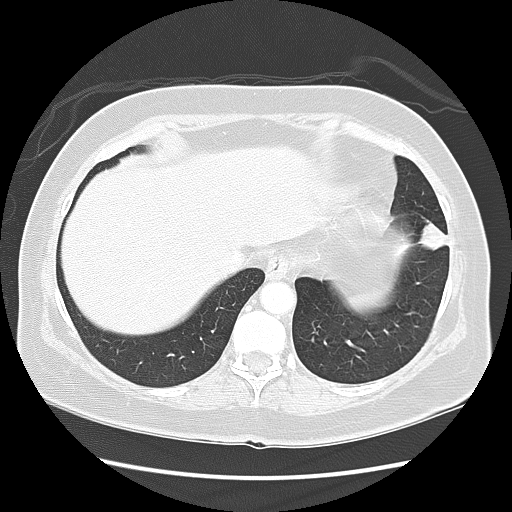
Chest CT, axial plane, 120 kVp, kernel LUNG. Slice 41/133 from the bottom of the scan; thickness 2.50 mm; image width 360 mm.
Pulmonary nodule, outlined by all four readers. Box on this slice left=412, top=219, right=448, bottom=251, the union of the readers' outlines on this slice; median longest diameter on this slice 21.1 mm (readers' outlines 19.4–25.9 mm). Ratings, median across the readers with their spread, for the whole nodule: texture 5/5 (solid) at the median of four readers, spread 4/5 to 5/5 (solid); median margin 5/5 (circumscribed) (readers ranged 4/5 to 5/5 (circumscribed)); sphericity 3.5/5 at the median of four readers, spread 3/5 (ovoid) to 5/5 (round); calcification absent, all four readers agreeing; internal structure soft tissue from all four readers; median subtlety 5/5 (readers ranged 4–5); malignancy likelihood 4/5 at the median of four readers, spread 4–5. Scale key (1–5): texture non-solid→solid, margin indistinct→circumscribed, sphericity linear→round, subtlety extremely subtle→obvious, malignancy likelihood highly unlikely→highly suspicious of cancer. Box edges are in pixels from the top-left corner of the image.